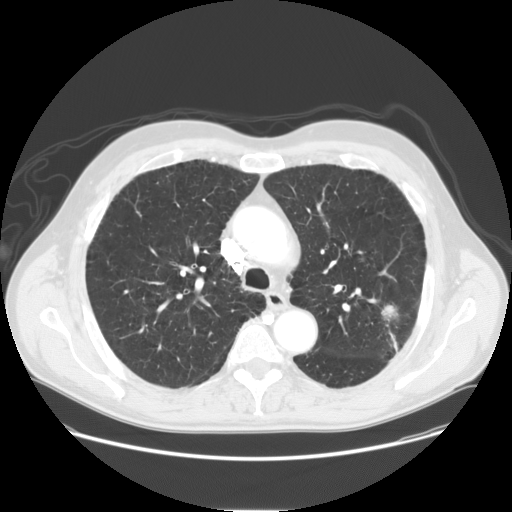
Chest CT, axial plane, 120 kVp, kernel STANDARD. Slice 109/152 from the bottom of the scan; thickness 2.50 mm; image width 400 mm.
Pulmonary nodule at left=379, top=303, right=401, bottom=325 (box = the union of the readers' outlines on this slice), outlined by all four readers; median longest diameter on this slice 15.4 mm (readers' outlines 13.4–17.7 mm). Ratings, median across the readers with their spread, for the whole nodule: texture 5/5 (solid) at the median of four readers, spread 4/5 to 5/5 (solid); margin 3.5/5 at the median of four readers, spread 3/5 to 4/5; median sphericity 4.5/5 (readers ranged 3/5 (ovoid) to 5/5 (round)); calcification absent from all four readers; internal structure soft tissue, all four readers agreeing; subtlety 5/5, all four readers agreeing; malignancy likelihood 5/5 at the median of four readers, spread 4–5. Scale key (1–5): texture non-solid→solid, margin indistinct→circumscribed, sphericity linear→round, subtlety extremely subtle→obvious, malignancy likelihood highly unlikely→highly suspicious of cancer. Box edges are in pixels from the top-left corner of the image.